Axial chest CT slice 47 of 116 (counted from the lowest slice); tube voltage 135 kVp, convolution kernel FC01; slices 3.00 mm thick, image width 359 mm.
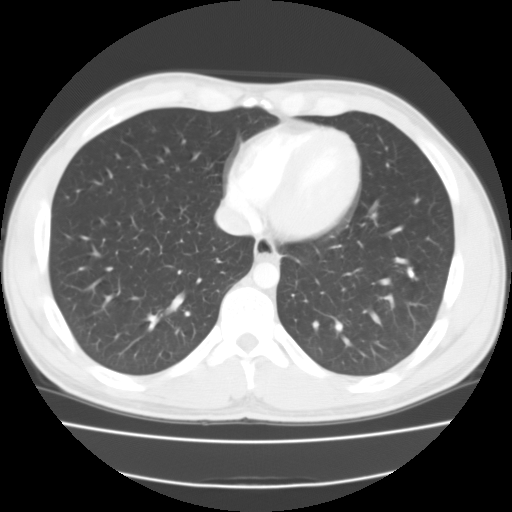
Pulmonary nodule at left=407, top=267, right=415, bottom=278 (box = the union of the readers' outlines on this slice), outlined by all four readers; median longest diameter on this slice 7.9 mm (readers' outlines 7.6–8.8 mm). Ratings, median across the readers with their spread, for the whole nodule: texture 5/5 (solid), all four readers agreeing; margin 5/5 (circumscribed) at the median of four readers, spread 4/5 to 5/5 (circumscribed); sphericity 4/5 at the median of four readers, spread 4/5 to 5/5 (round); calcification split among the readers: central calcification (two), solid calcification (two); internal structure soft tissue from all four readers; median subtlety 5/5 (readers ranged 4–5); malignancy likelihood 1/5, all four readers agreeing. Scale key (1–5): texture non-solid→solid, margin indistinct→circumscribed, sphericity linear→round, subtlety extremely subtle→obvious, malignancy likelihood highly unlikely→highly suspicious of cancer. Box edges are in pixels from the top-left corner of the image.